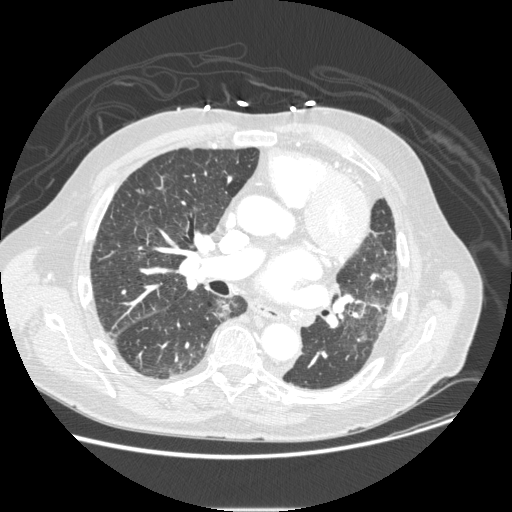
This is axial slice 141 of 232 (slice 1 is the lowest) of a chest CT; the image is 400 mm wide and the slice is 1.25 mm thick. Two pulmonary nodules on this slice, listed from the image's left to its right. (1) Pulmonary nodule at left=135, top=189, right=144, bottom=194 (box = the union of the readers' outlines on this slice), outlined by all four readers, two of them on this slice; the two outlines give a longest diameter on this slice between 4.6 and 7.7 mm. Ratings across the readers, for the whole nodule: texture from 4/5 to 5/5 (solid) across the four readers; margin from 3/5 to 4/5 across the four readers; sphericity from 3/5 (ovoid) to 4/5 across the four readers; calcification absent, all four readers agreeing; internal structure soft tissue from all four readers; subtlety 4–5/5 (the readers disagree); malignancy likelihood 2–4/5 (the readers disagree). (2) Pulmonary nodule outlined by three of the four readers; box left=212, top=299, right=241, bottom=321 (the union of the readers' outlines on this slice); median longest diameter on this slice 15.4 mm (readers' outlines 14.4–23.5 mm). Ratings, median across the readers with their spread, for the whole nodule: texture 1/5 (non-solid) at the median of three readers, spread 1/5 (non-solid) to 2/5; margin 3/5 at the median of three readers, spread 2/5 to 3/5; median sphericity 3/5 (ovoid) (readers ranged 2/5 to 4/5); calcification absent from all three readers; internal structure soft tissue from all three readers; subtlety 4/5 at the median of three readers, spread 3–4; median malignancy likelihood 4/5 (readers ranged 2–4). Scale key (1–5): texture non-solid→solid, margin indistinct→circumscribed, sphericity linear→round, subtlety extremely subtle→obvious, malignancy likelihood highly unlikely→highly suspicious of cancer. Box edges are in pixels from the top-left corner of the image.
Scan settings: 120 kVp, STANDARD reconstruction kernel.